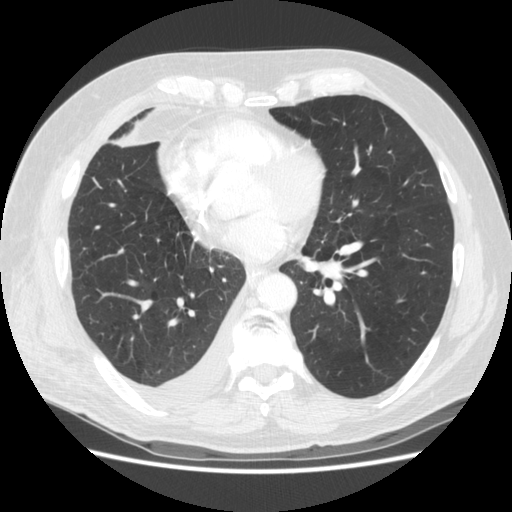
One axial slice (138 of 295, counting up from the lowest) of a chest CT acquired at 120 kVp with the STANDARD kernel; the image is 360 mm wide and the slice is 2.50 mm thick.
The readers outlined no nodule of 3 mm or more on this slice.